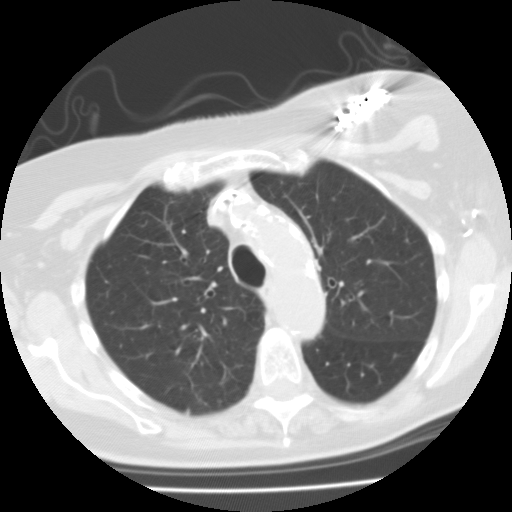
This is axial slice 93 of 122 (slice 1 is the lowest) of a chest CT; the image is 300 mm wide and the slice is 3.00 mm thick. The readers outlined no nodule of 3 mm or more on this slice.
Tube voltage 135 kVp; convolution kernel FC01.